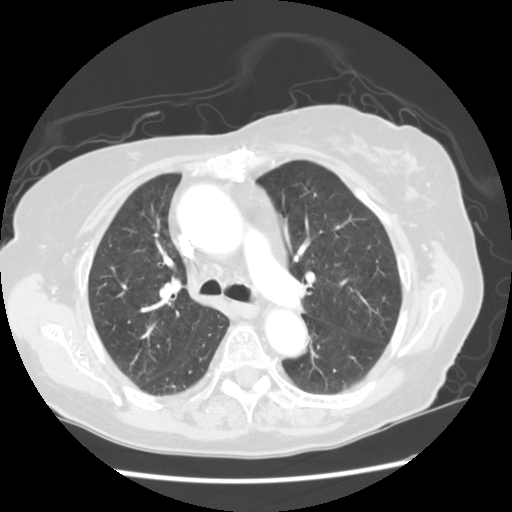
Axial slice 91 of 125 of a chest CT (slice 1 is the lowest), reconstructed with the STANDARD kernel at 120 kVp; 2.50 mm slice thickness and 340 mm image width.
This slice carries no reader outline of a nodule 3 mm or larger.